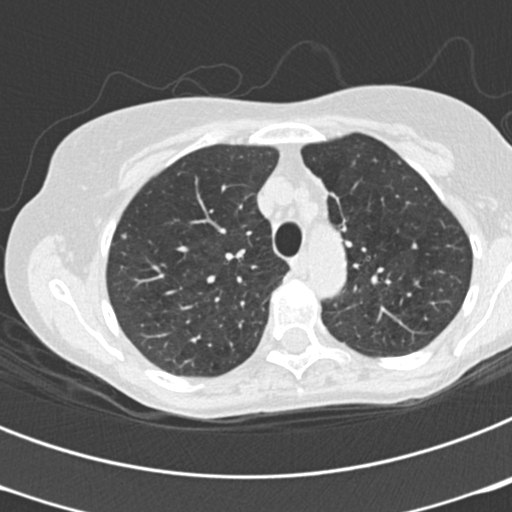
Axial slice 155 of 199 of a chest CT (slice 1 is the lowest), reconstructed with the B30f kernel at 120 kVp; 2.00 mm slice thickness and 290 mm image width.
Pulmonary nodule at left=119, top=233, right=126, bottom=240 (box = that reader's outline on this slice), outlined by one of the four readers; longest diameter on this slice 4.8 mm. Ratings by that reader, for the whole nodule: texture 5/5 (solid); margin 5/5 (circumscribed); sphericity 4/5; calcification absent; internal structure soft tissue; subtlety 4/5; malignancy likelihood 2/5. Scale key (1–5): texture non-solid→solid, margin indistinct→circumscribed, sphericity linear→round, subtlety extremely subtle→obvious, malignancy likelihood highly unlikely→highly suspicious of cancer. Box edges are in pixels from the top-left corner of the image.